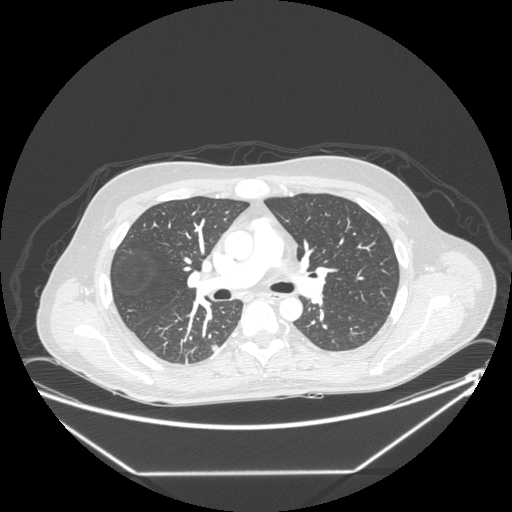
Axial slice 146 of 246 of a chest CT (slice 1 is the lowest), reconstructed with the STANDARD kernel at 120 kVp; 1.25 mm slice thickness and 440 mm image width.
Pulmonary nodule outlined by three of the four readers; box left=211, top=344, right=218, bottom=351 (the union of the readers' outlines on this slice); longest diameter on this slice 6.5 mm on average over the three outlines (6.2–6.7 mm). The readers' prevailing ratings and who disagreed, for the whole nodule: texture 5/5 (solid), all three readers agreeing; margin 5/5 (circumscribed) by two of three readers; the rest gave 4/5 (one); sphericity 4/5 by two of three readers; the rest gave 5/5 (round) (one); calcification absent from all three readers; internal structure soft tissue from all three readers; subtlety 4/5, all three readers agreeing; malignancy likelihood 3/5 by two of three readers; the rest gave 4/5 (one). Scale key (1–5): texture non-solid→solid, margin indistinct→circumscribed, sphericity linear→round, subtlety extremely subtle→obvious, malignancy likelihood highly unlikely→highly suspicious of cancer. Box edges are in pixels from the top-left corner of the image.